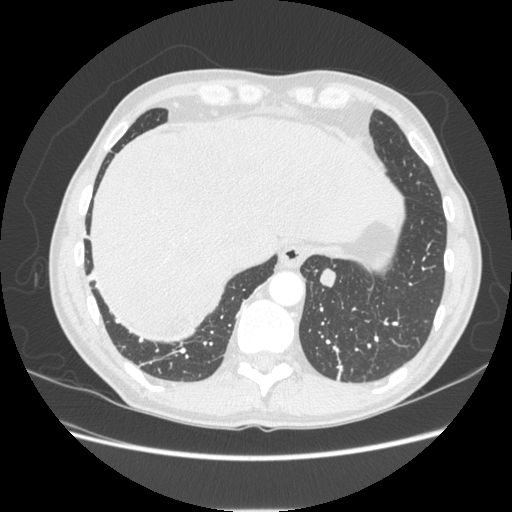
Axial slice 55 of 253 of a chest CT (slice 1 is the lowest), reconstructed with the STANDARD kernel at 120 kVp; 1.25 mm slice thickness and 380 mm image width.
Pulmonary nodule outlined by all four readers; box left=319, top=268, right=337, bottom=288 (the union of the readers' outlines on this slice); median longest diameter on this slice 15.2 mm (readers' outlines 14.9–15.3 mm). Median ratings and the readers' spread, for the whole nodule: texture 5/5 (solid) from all four readers; margin 5/5 (circumscribed), all four readers agreeing; median sphericity 4.5/5 (readers ranged 3/5 (ovoid) to 5/5 (round)); calcification absent from all four readers; internal structure soft tissue, all four readers agreeing; subtlety 5/5 from all four readers; median malignancy likelihood 3.5/5 (readers ranged 3–5). Scale key (1–5): texture non-solid→solid, margin indistinct→circumscribed, sphericity linear→round, subtlety extremely subtle→obvious, malignancy likelihood highly unlikely→highly suspicious of cancer. Box edges are in pixels from the top-left corner of the image.